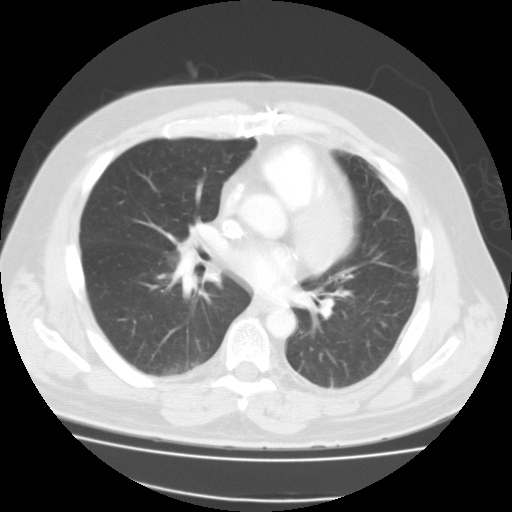
Chest CT, axial plane, 135 kVp, kernel FC01. Slice 63/115 from the bottom of the scan; thickness 3.00 mm; image width 400 mm.
No nodule of 3 mm or larger was outlined by any of the four readers on this slice.